Chest CT, axial plane, 120 kVp, kernel LUNG. Slice 47/117 from the bottom of the scan; thickness 2.50 mm; image width 500 mm.
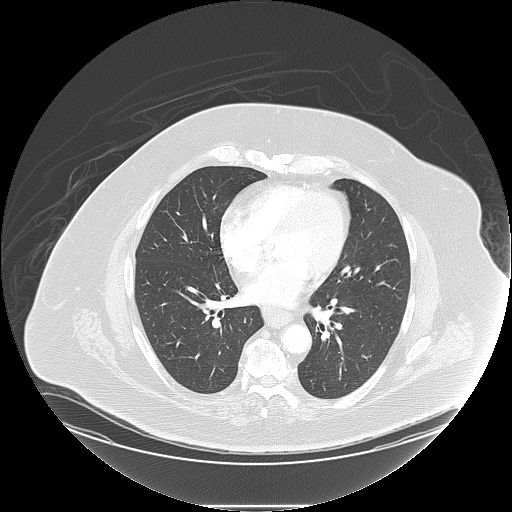
None of the four readers outlined a nodule of 3 mm or more on this slice.